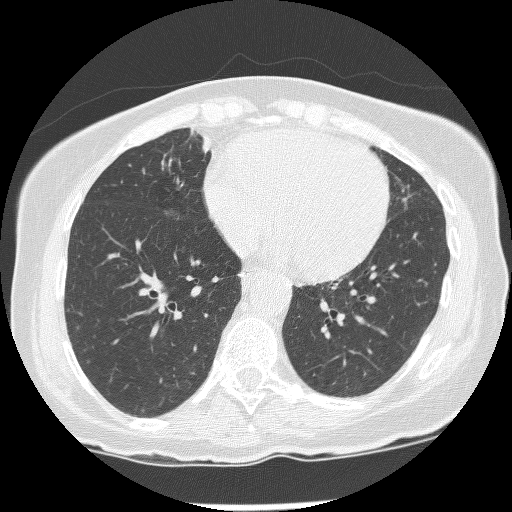
Axial chest CT slice 105 of 239 (counted from the lowest slice); tube voltage 120 kVp, convolution kernel BONE; slices 1.25 mm thick, image width 300 mm.
This slice carries no reader outline of a nodule 3 mm or larger.